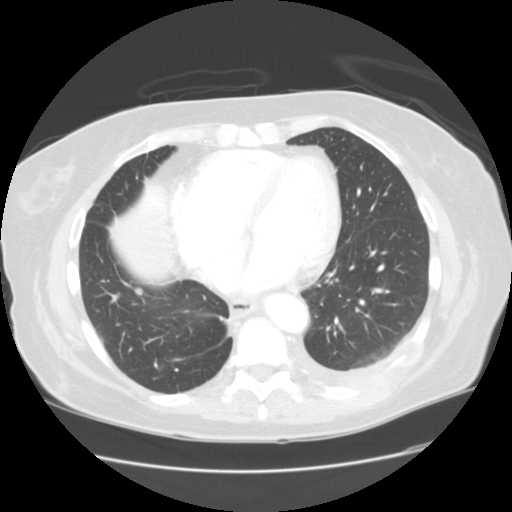
One axial slice (57 of 133, counting up from the lowest) of a chest CT acquired at 120 kVp with the STANDARD kernel; the image is 360 mm wide and the slice is 2.50 mm thick.
Pulmonary nodule outlined by two of the four readers; box left=134, top=287, right=143, bottom=295 (the union of the readers' outlines on this slice); median longest diameter on this slice 6.6 mm (readers' outlines 6.0–7.2 mm). Median ratings and the readers' spread, for the whole nodule: texture 5/5 (solid) from both readers; margin 5/5 (circumscribed) from both readers; sphericity 3.5/5 at the median of two readers, spread 3/5 (ovoid) to 4/5; calcification absent from both readers; internal structure soft tissue from both readers; median subtlety 2.5/5 (readers ranged 2–3); malignancy likelihood 2/5, both readers agreeing. Scale key (1–5): texture non-solid→solid, margin indistinct→circumscribed, sphericity linear→round, subtlety extremely subtle→obvious, malignancy likelihood highly unlikely→highly suspicious of cancer. Box edges are in pixels from the top-left corner of the image.